One axial slice (98 of 265, counting up from the lowest) of a chest CT acquired at 120 kVp with the STANDARD kernel; the image is 343 mm wide and the slice is 1.25 mm thick.
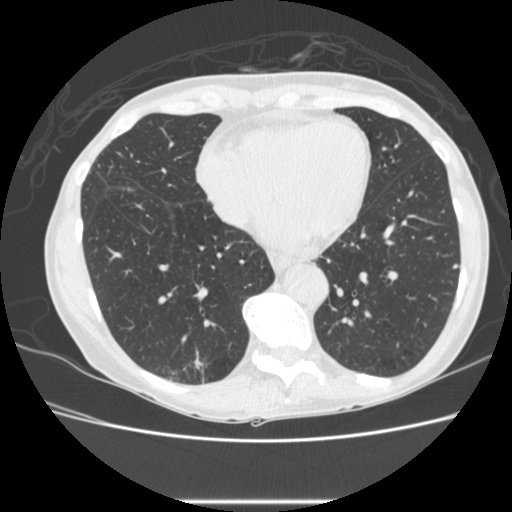
Pulmonary nodule, outlined by three of the four readers. Box on this slice left=452, top=263, right=459, bottom=270, the union of the readers' outlines on this slice; longest diameter on this slice 5.2 mm on average over the three outlines (4.5–5.8 mm). The readers' prevailing ratings and who disagreed, for the whole nodule: most readers (two of three) put texture at 5/5 (solid), others 4/5 (one); margin 5/5 (circumscribed), all three readers agreeing; most readers (two of three) put sphericity at 3/5 (ovoid), others 5/5 (round) (one); calcification absent by two of three readers, central calcification (one); internal structure soft tissue, all three readers agreeing; most readers (two of three) put subtlety at 5/5, others 3/5 (one); malignancy likelihood 2/5 from all three readers. Scale key (1–5): texture non-solid→solid, margin indistinct→circumscribed, sphericity linear→round, subtlety extremely subtle→obvious, malignancy likelihood highly unlikely→highly suspicious of cancer. Box edges are in pixels from the top-left corner of the image.